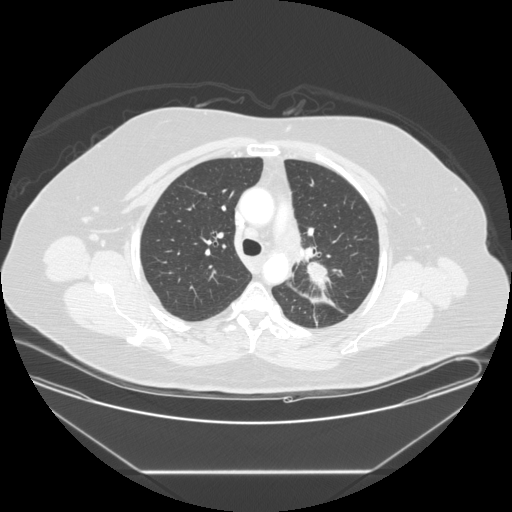
One axial slice (163 of 225, counting up from the lowest) of a chest CT acquired at 120 kVp with the STANDARD kernel; the image is 424 mm wide and the slice is 1.25 mm thick.
Pulmonary nodule outlined by one of the four readers; box left=308, top=263, right=330, bottom=290 (that reader's outline on this slice); longest diameter on this slice 24.9 mm. That reader's ratings, for the whole nodule: texture 5/5 (solid); margin 2/5; sphericity 3/5 (ovoid); calcification absent; internal structure soft tissue; subtlety 5/5; malignancy likelihood 5/5. Scale key (1–5): texture non-solid→solid, margin indistinct→circumscribed, sphericity linear→round, subtlety extremely subtle→obvious, malignancy likelihood highly unlikely→highly suspicious of cancer. Box edges are in pixels from the top-left corner of the image.